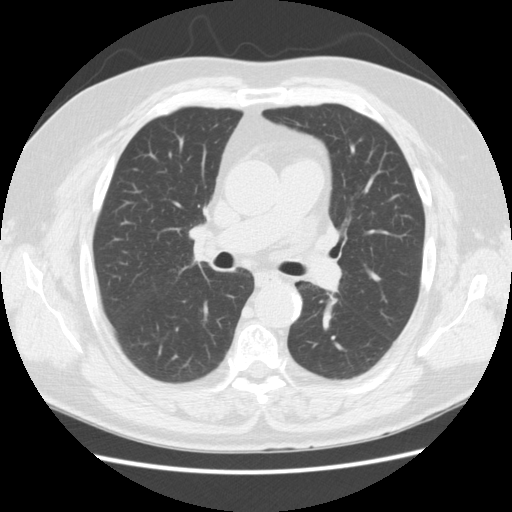
Axial slice 95 of 148 of a chest CT (slice 1 is the lowest), reconstructed with the STANDARD kernel at 120 kVp; 2.50 mm slice thickness and 360 mm image width.
The readers outlined no nodule of 3 mm or more on this slice.